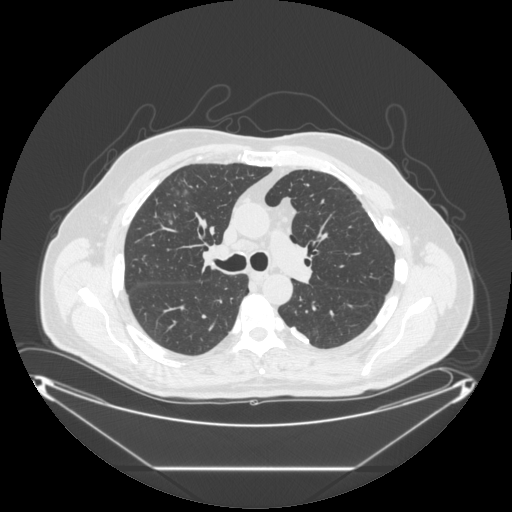
One axial slice (187 of 297, counting up from the lowest) of a chest CT acquired at 120 kVp with the STANDARD kernel; the image is 486 mm wide and the slice is 1.25 mm thick.
Pulmonary nodule outlined by three of the four readers, one of them on this slice; box left=164, top=212, right=176, bottom=225 (the one reader's outline on this slice); longest diameter on this slice 14.5 mm. The readers' ratings, as ranges where they differ, for the whole nodule: texture from 1/5 (non-solid) to 5/5 (solid) across the three readers; margin from 2/5 to 4/5 across the three readers; sphericity from 3/5 (ovoid) to 5/5 (round) across the three readers; calcification absent, all three readers agreeing; internal structure soft tissue from all three readers; subtlety rated between 1 and 5 out of 5 by the three readers; malignancy likelihood rated between 2 and 5 out of 5 by the three readers. Scale key (1–5): texture non-solid→solid, margin indistinct→circumscribed, sphericity linear→round, subtlety extremely subtle→obvious, malignancy likelihood highly unlikely→highly suspicious of cancer. Box edges are in pixels from the top-left corner of the image.